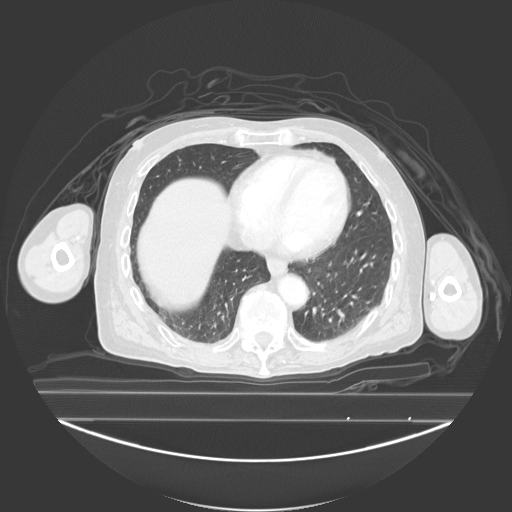
One axial slice (74 of 278, counting up from the lowest) of a chest CT acquired at 130 kVp with the B40s kernel; the image is 500 mm wide and the slice is 3.00 mm thick.
No nodule of 3 mm or larger was outlined by any of the four readers on this slice.